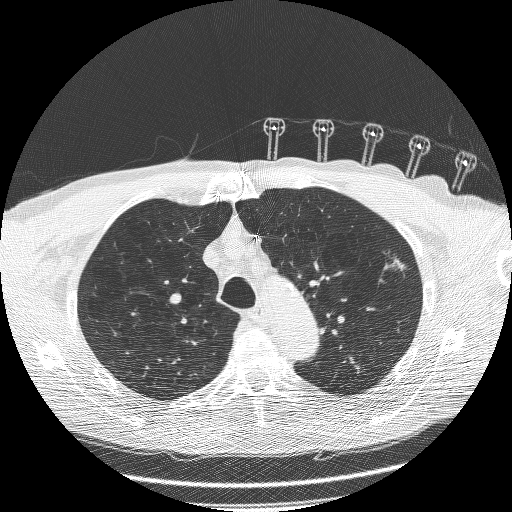
Axial slice 199 of 260 of a chest CT (slice 1 is the lowest), reconstructed with the BONE kernel at 120 kVp; 1.25 mm slice thickness and 360 mm image width.
Pulmonary nodule at left=381, top=254, right=409, bottom=273 (box = the union of the readers' outlines on this slice), outlined by three of the four readers; longest diameter on this slice 17.8 mm on average over the three outlines (16.0–20.0 mm). Ratings, by the readers' most common answer with dissent counted, for the whole nodule: texture split among the readers: 3/5 (part-solid) (one), 4/5 (one), 5/5 (solid) (one); margin split among the readers: 1/5 (indistinct) (one), 2/5 (one), 3/5 (one); sphericity 3/5 (ovoid) by two of three readers; the rest gave 2/5 (one); calcification absent from all three readers; internal structure soft tissue from all three readers; subtlety 5/5 by two of three readers; the rest gave 4/5 (one); malignancy likelihood split among the readers: 3/5 (one), 4/5 (one), 5/5 (one). Scale key (1–5): texture non-solid→solid, margin indistinct→circumscribed, sphericity linear→round, subtlety extremely subtle→obvious, malignancy likelihood highly unlikely→highly suspicious of cancer. Box edges are in pixels from the top-left corner of the image.